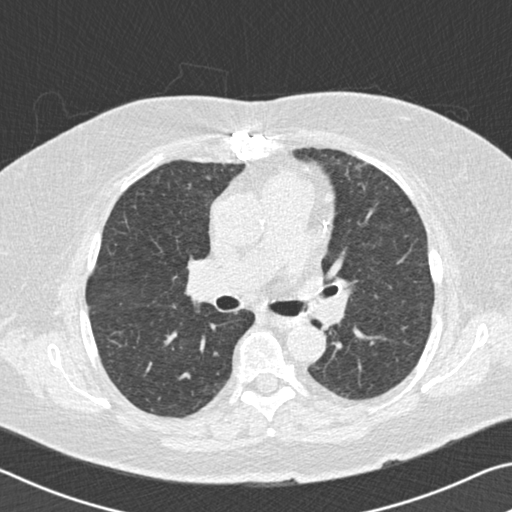
Axial slice 103 of 167 of a chest CT (slice 1 is the lowest), reconstructed with the B30f kernel at 120 kVp; 2.00 mm slice thickness and 340 mm image width.
The readers outlined no nodule of 3 mm or more on this slice.